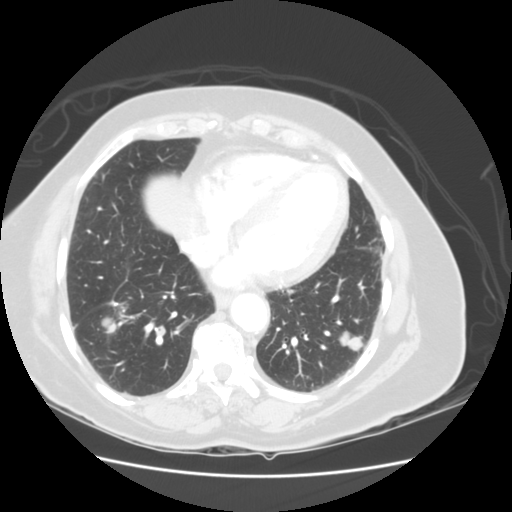
Chest CT, axial plane, 120 kVp, kernel STANDARD. Slice 37/114 from the bottom of the scan; thickness 2.50 mm; image width 360 mm.
Two pulmonary nodules are outlined on this slice; from the image's left to its right: (1) Pulmonary nodule, outlined by three of the four readers, one of them on this slice. Box on this slice left=100, top=317, right=115, bottom=327, the one reader's outline on this slice; longest diameter on this slice 10.8 mm. Ratings, by the readers' most common answer with dissent counted, for the whole nodule: texture 5/5 (solid), all three readers agreeing; most readers (two of three) put margin at 4/5, others 5/5 (circumscribed) (one); sphericity 3/5 (ovoid) by two of three readers; the rest gave 4/5 (one); calcification absent, all three readers agreeing; internal structure soft tissue, all three readers agreeing; subtlety 5/5, all three readers agreeing; most readers (two of three) put malignancy likelihood at 5/5, others 3/5 (one). (2) Pulmonary nodule, outlined by two of the four readers. Box on this slice left=337, top=330, right=363, bottom=350, the union of the readers' outlines on this slice; longest diameter on this slice 16.7–19.8 mm across the two outlines. The readers' ratings, as ranges where they differ, for the whole nodule: texture 5/5 (solid), both readers agreeing; margin 4/5 from both readers; sphericity 3/5 (ovoid) from both readers; calcification absent from both readers; internal structure soft tissue, both readers agreeing; subtlety 5/5, both readers agreeing; malignancy likelihood 5/5, both readers agreeing. Scale key (1–5): texture non-solid→solid, margin indistinct→circumscribed, sphericity linear→round, subtlety extremely subtle→obvious, malignancy likelihood highly unlikely→highly suspicious of cancer. Box edges are in pixels from the top-left corner of the image.